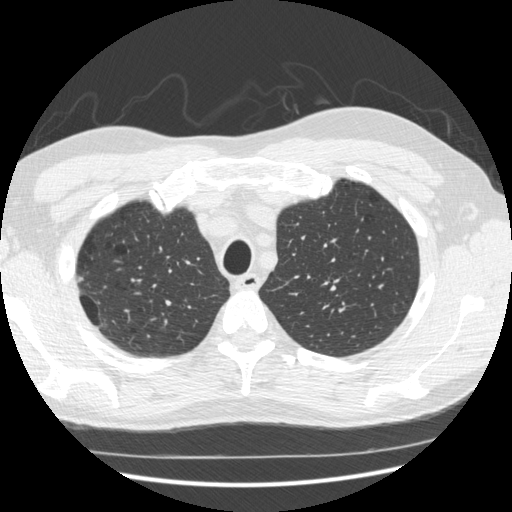
This is axial slice 413 of 509 (slice 1 is the lowest) of a chest CT; the image is 360 mm wide and the slice is 1.25 mm thick. Pulmonary nodule outlined by one of the four readers; box left=76, top=276, right=84, bottom=282 (that reader's outline on this slice); longest diameter on this slice 6.6 mm. Ratings by that reader, for the whole nodule: texture 5/5 (solid); margin 4/5; sphericity 3/5 (ovoid); calcification absent; internal structure soft tissue; subtlety 3/5; malignancy likelihood 2/5. Scale key (1–5): texture non-solid→solid, margin indistinct→circumscribed, sphericity linear→round, subtlety extremely subtle→obvious, malignancy likelihood highly unlikely→highly suspicious of cancer. Box edges are in pixels from the top-left corner of the image.
Acquired at 120 kVp and reconstructed with the STANDARD kernel.